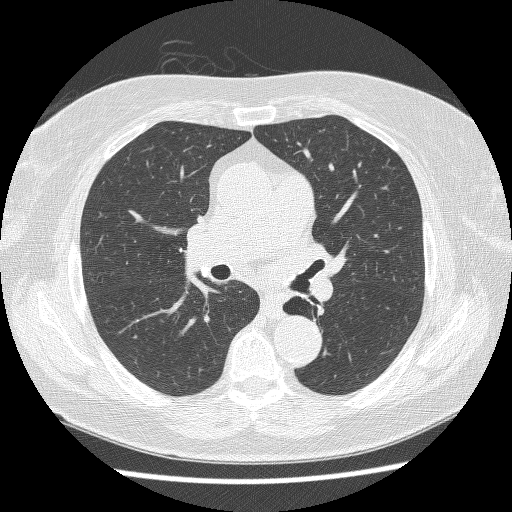
Axial chest CT slice 148 of 229 (counted from the lowest slice); tube voltage 120 kVp, convolution kernel BONE; slices 1.25 mm thick, image width 335 mm.
Pulmonary nodule outlined by all four readers; box left=179, top=247, right=183, bottom=253 (the union of the readers' outlines on this slice); longest diameter on this slice 2.9–3.8 mm across the four outlines. The readers' ratings, as ranges where they differ, for the whole nodule: texture 5/5 (solid), all four readers agreeing; margin 5/5 (circumscribed), all four readers agreeing; sphericity from 3/5 (ovoid) to 5/5 (round) across the four readers; calcification solid calcification, all four readers agreeing; internal structure soft tissue, all four readers agreeing; subtlety from 3/5 to 5/5 across the four readers; malignancy likelihood 1/5 from all four readers. Scale key (1–5): texture non-solid→solid, margin indistinct→circumscribed, sphericity linear→round, subtlety extremely subtle→obvious, malignancy likelihood highly unlikely→highly suspicious of cancer. Box edges are in pixels from the top-left corner of the image.